Axial slice 127 of 347 of a chest CT (slice 1 is the lowest), reconstructed with the B45f kernel at 120 kVp; 1.00 mm slice thickness and 320 mm image width.
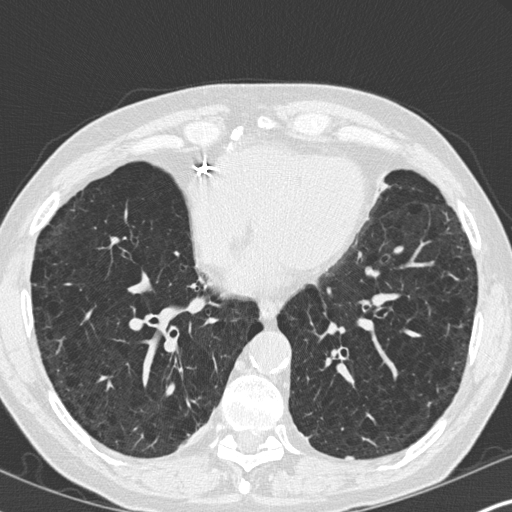
Pulmonary nodule at left=344, top=455, right=355, bottom=460 (box = the union of the readers' outlines on this slice), outlined by two of the four readers; longest diameter on this slice 5.9–7.0 mm across the two outlines. The readers' ratings, as ranges where they differ, for the whole nodule: texture 5/5 (solid) from both readers; margin from 4/5 to 5/5 (circumscribed) across the two readers; sphericity 3/5 (ovoid) from both readers; calcification absent, both readers agreeing; internal structure soft tissue from both readers; subtlety from 3/5 to 5/5 across the two readers; malignancy likelihood 2/5 from both readers. Scale key (1–5): texture non-solid→solid, margin indistinct→circumscribed, sphericity linear→round, subtlety extremely subtle→obvious, malignancy likelihood highly unlikely→highly suspicious of cancer. Box edges are in pixels from the top-left corner of the image.